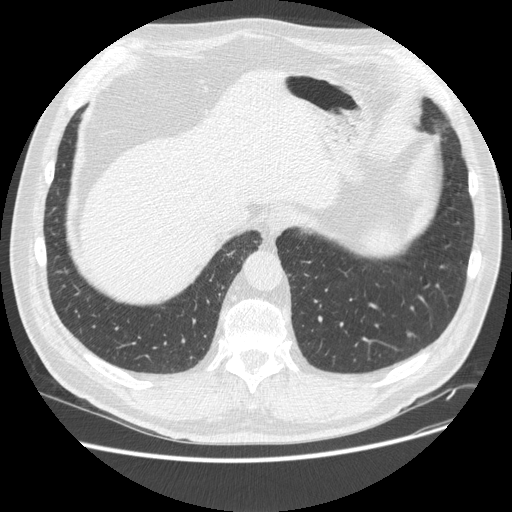
Axial chest CT slice 123 of 513 (counted from the lowest slice); tube voltage 120 kVp, convolution kernel STANDARD; slices 1.25 mm thick, image width 380 mm.
Pulmonary nodule at left=405, top=330, right=411, bottom=337 (box = that reader's outline on this slice), outlined by one of the four readers; longest diameter on this slice 5.8 mm. Ratings by that reader, for the whole nodule: texture 5/5 (solid); margin 4/5; sphericity 4/5; calcification absent; internal structure soft tissue; subtlety 4/5; malignancy likelihood 3/5. Scale key (1–5): texture non-solid→solid, margin indistinct→circumscribed, sphericity linear→round, subtlety extremely subtle→obvious, malignancy likelihood highly unlikely→highly suspicious of cancer. Box edges are in pixels from the top-left corner of the image.